Chest CT, axial plane, 120 kVp, kernel STANDARD. Slice 198/484 from the bottom of the scan; thickness 1.25 mm; image width 320 mm.
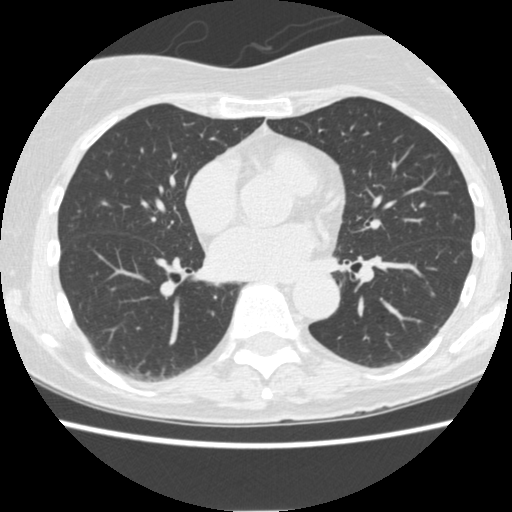
Pulmonary nodule, outlined by one of the four readers. Box on this slice left=433, top=326, right=437, bottom=329, that reader's outline on this slice; longest diameter on this slice 2.8 mm. Ratings by that reader, for the whole nodule: texture 5/5 (solid); margin 5/5 (circumscribed); sphericity 4/5; calcification solid calcification; internal structure soft tissue; subtlety 5/5; malignancy likelihood 1/5. Scale key (1–5): texture non-solid→solid, margin indistinct→circumscribed, sphericity linear→round, subtlety extremely subtle→obvious, malignancy likelihood highly unlikely→highly suspicious of cancer. Box edges are in pixels from the top-left corner of the image.